Axial slice 238 of 321 of a chest CT (slice 1 is the lowest), reconstructed with the D kernel at 120 kVp; 2.00 mm slice thickness and 285 mm image width.
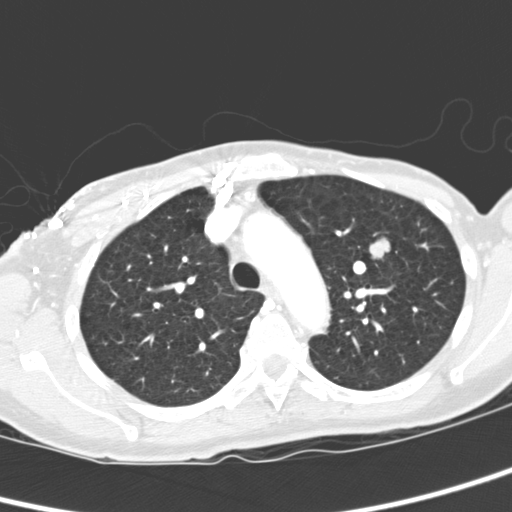
Pulmonary nodule outlined by all four readers; box left=367, top=236, right=392, bottom=262 (the union of the readers' outlines on this slice); longest diameter on this slice 12.8–15.8 mm across the four outlines. The readers' ratings, as ranges where they differ, for the whole nodule: texture 5/5 (solid) from all four readers; margin 5/5 (circumscribed) from all four readers; sphericity from 4/5 to 5/5 (round) across the four readers; calcification absent, all four readers agreeing; internal structure soft tissue, all four readers agreeing; subtlety 5/5 from all four readers; malignancy likelihood from 2/5 to 5/5 across the four readers. Scale key (1–5): texture non-solid→solid, margin indistinct→circumscribed, sphericity linear→round, subtlety extremely subtle→obvious, malignancy likelihood highly unlikely→highly suspicious of cancer. Box edges are in pixels from the top-left corner of the image.